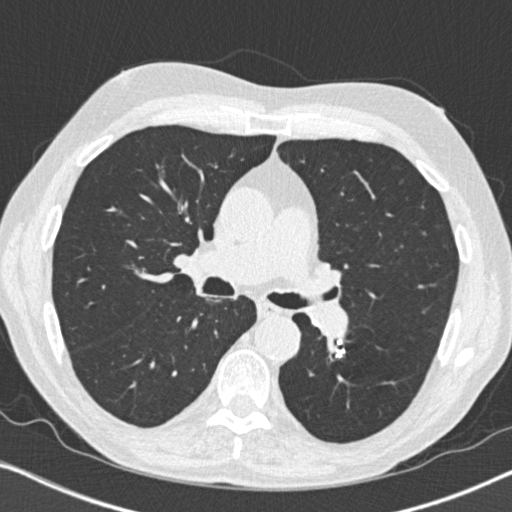
Slice 469/764 of a chest CT, counting up from the lowest; image width 331 mm, slice thickness 1.00 mm. Pulmonary nodule, outlined by one of the four readers. Box on this slice left=336, top=349, right=345, bottom=358, that reader's outline on this slice; longest diameter on this slice 7.8 mm. Ratings by that reader, for the whole nodule: texture 5/5 (solid); margin 5/5 (circumscribed); sphericity 3/5 (ovoid); calcification solid calcification; internal structure soft tissue; subtlety 5/5; malignancy likelihood 1/5. Scale key (1–5): texture non-solid→solid, margin indistinct→circumscribed, sphericity linear→round, subtlety extremely subtle→obvious, malignancy likelihood highly unlikely→highly suspicious of cancer. Box edges are in pixels from the top-left corner of the image.
Tube voltage 120 kVp; convolution kernel B31f.